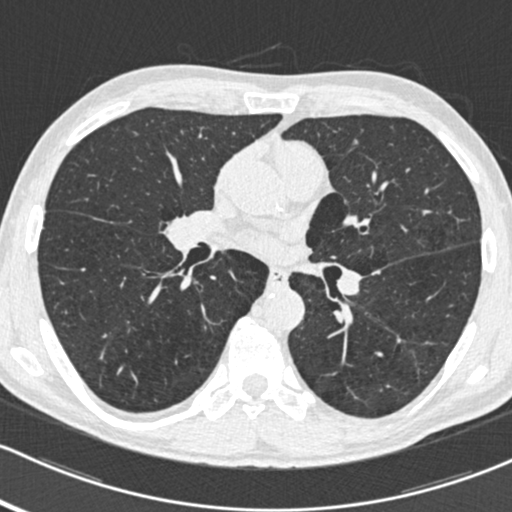
Axial slice 277 of 483 of a chest CT (slice 1 is the lowest), reconstructed with the B30f kernel at 120 kVp; 0.75 mm slice thickness and 316 mm image width.
Pulmonary nodule outlined by one of the four readers; box left=405, top=168, right=410, bottom=172 (that reader's outline on this slice); longest diameter on this slice 3.5 mm. Ratings by that reader, for the whole nodule: texture 5/5 (solid); margin 5/5 (circumscribed); sphericity 5/5 (round); calcification absent; internal structure soft tissue; subtlety 5/5; malignancy likelihood 2/5. Scale key (1–5): texture non-solid→solid, margin indistinct→circumscribed, sphericity linear→round, subtlety extremely subtle→obvious, malignancy likelihood highly unlikely→highly suspicious of cancer. Box edges are in pixels from the top-left corner of the image.